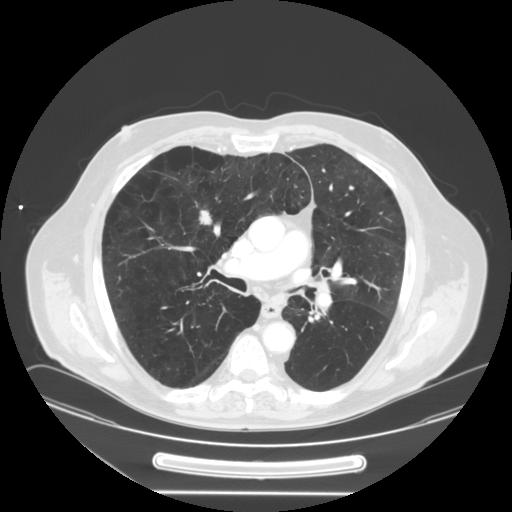
Axial slice 90 of 148 of a chest CT (slice 1 is the lowest), reconstructed with the STANDARD kernel at 120 kVp; 2.50 mm slice thickness and 440 mm image width.
Pulmonary nodule, outlined three times (the source holds two more outlines, not used). Box on this slice left=199, top=209, right=212, bottom=225, the union of the readers' outlines on this slice; the three outlines give a longest diameter on this slice between 13.6 and 15.5 mm. Ratings across the readers, for the whole nodule: texture 5/5 (solid) from all three readers; margin from 2/5 to 5/5 (circumscribed) across the three readers; sphericity from 2/5 to 3/5 (ovoid) across the three readers; calcification absent from all three readers; internal structure soft tissue, all three readers agreeing; subtlety 5/5, all three readers agreeing; malignancy likelihood from 3/5 to 5/5 across the three readers. Scale key (1–5): texture non-solid→solid, margin indistinct→circumscribed, sphericity linear→round, subtlety extremely subtle→obvious, malignancy likelihood highly unlikely→highly suspicious of cancer. Box edges are in pixels from the top-left corner of the image.